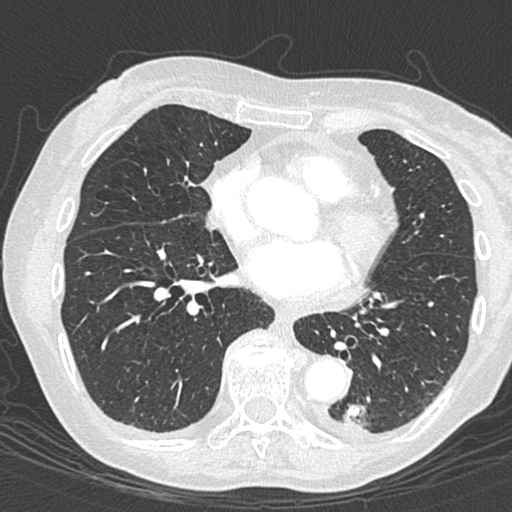
Axial slice 144 of 301 of a chest CT (slice 1 is the lowest), reconstructed with the B45f kernel at 120 kVp; 1.00 mm slice thickness and 280 mm image width.
Pulmonary nodule outlined by three of the four readers; box left=343, top=404, right=368, bottom=424 (the union of the readers' outlines on this slice); longest diameter on this slice 9.6 mm on average over the three outlines (6.4–14.7 mm). The readers' prevailing ratings and who disagreed, for the whole nodule: texture 5/5 (solid), all three readers agreeing; margin 5/5 (circumscribed) by two of three readers; the rest gave 3/5 (one); sphericity split among the readers: 3/5 (ovoid) (one), 4/5 (one), 5/5 (round) (one); calcification solid calcification by two of three readers, central calcification (one); internal structure soft tissue, all three readers agreeing; subtlety 5/5 by two of three readers; the rest gave 4/5 (one); malignancy likelihood 1/5 from all three readers. Scale key (1–5): texture non-solid→solid, margin indistinct→circumscribed, sphericity linear→round, subtlety extremely subtle→obvious, malignancy likelihood highly unlikely→highly suspicious of cancer. Box edges are in pixels from the top-left corner of the image.